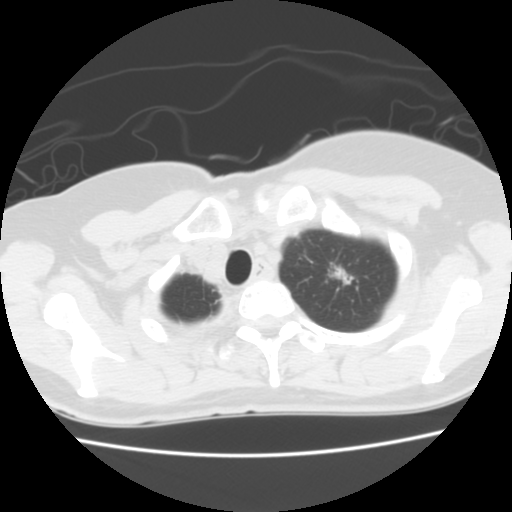
Axial chest CT slice 128 of 141 (counted from the lowest slice); 2.50 mm thick, image width 300 mm. Pulmonary nodule at left=327, top=262, right=356, bottom=288 (box = the union of the readers' outlines on this slice), outlined by all four readers; longest diameter on this slice 16.0 mm on average over the four outlines (12.9–17.6 mm). Ratings, by the readers' most common answer with dissent counted, for the whole nodule: texture 4/5 by three of four readers; the rest gave 5/5 (solid) (one); margin split among the readers: 2/5 (two), 4/5 (two); sphericity 3/5 (ovoid) by two of four readers; the rest gave 4/5 (one), 5/5 (round) (one); calcification absent from all four readers; internal structure soft tissue from all four readers; subtlety 5/5 from all four readers; malignancy likelihood split among the readers: 4/5 (two), 5/5 (two). Scale key (1–5): texture non-solid→solid, margin indistinct→circumscribed, sphericity linear→round, subtlety extremely subtle→obvious, malignancy likelihood highly unlikely→highly suspicious of cancer. Box edges are in pixels from the top-left corner of the image.
Scan settings: 120 kVp, STANDARD reconstruction kernel.